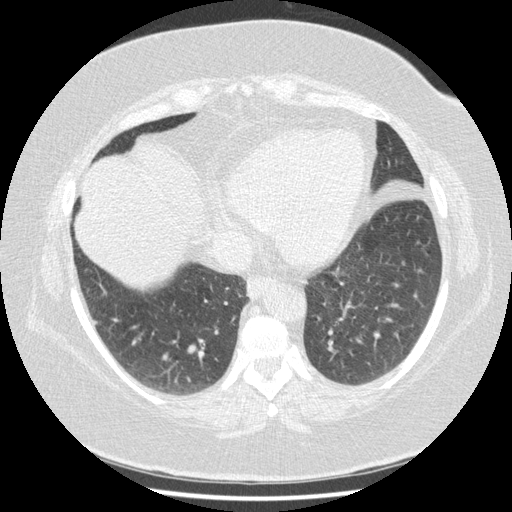
One axial slice (149 of 417, counting up from the lowest) of a chest CT acquired at 120 kVp with the STANDARD kernel; the image is 360 mm wide and the slice is 1.25 mm thick.
Pulmonary nodule outlined by one of the four readers; box left=94, top=321, right=97, bottom=325 (that reader's outline on this slice); longest diameter on this slice 3.5 mm. Ratings by that reader, for the whole nodule: texture 5/5 (solid); margin 5/5 (circumscribed); sphericity 4/5; calcification absent; internal structure soft tissue; subtlety 5/5; malignancy likelihood 3/5. Scale key (1–5): texture non-solid→solid, margin indistinct→circumscribed, sphericity linear→round, subtlety extremely subtle→obvious, malignancy likelihood highly unlikely→highly suspicious of cancer. Box edges are in pixels from the top-left corner of the image.